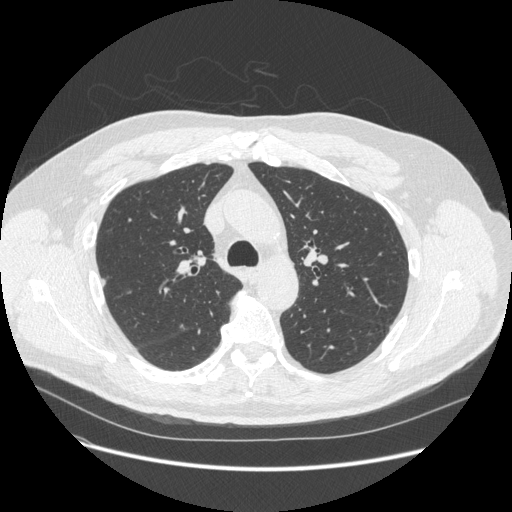
Slice 369/541 of a chest CT, counting up from the lowest; image width 400 mm, slice thickness 1.25 mm. Pulmonary nodule, outlined by two of the four readers. Box on this slice left=100, top=278, right=106, bottom=287, the union of the readers' outlines on this slice; the two outlines give a longest diameter on this slice between 5.7 and 7.7 mm. Ratings across the readers, for the whole nodule: texture 5/5 (solid), both readers agreeing; margin 5/5 (circumscribed) from both readers; sphericity 3/5 (ovoid), both readers agreeing; calcification absent from both readers; internal structure soft tissue, both readers agreeing; subtlety 5/5 from both readers; malignancy likelihood rated between 2 and 3 out of 5 by the two readers. Scale key (1–5): texture non-solid→solid, margin indistinct→circumscribed, sphericity linear→round, subtlety extremely subtle→obvious, malignancy likelihood highly unlikely→highly suspicious of cancer. Box edges are in pixels from the top-left corner of the image.
Acquired at 120 kVp and reconstructed with the STANDARD kernel.